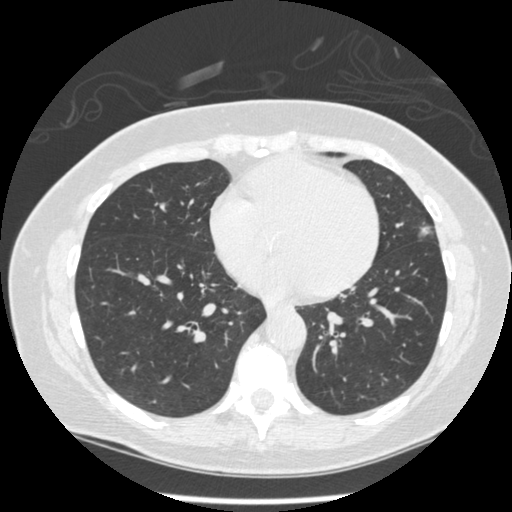
Chest CT, axial plane, 120 kVp, kernel STANDARD. Slice 189/490 from the bottom of the scan; thickness 1.25 mm; image width 330 mm.
The readers outlined no nodule of 3 mm or more on this slice.